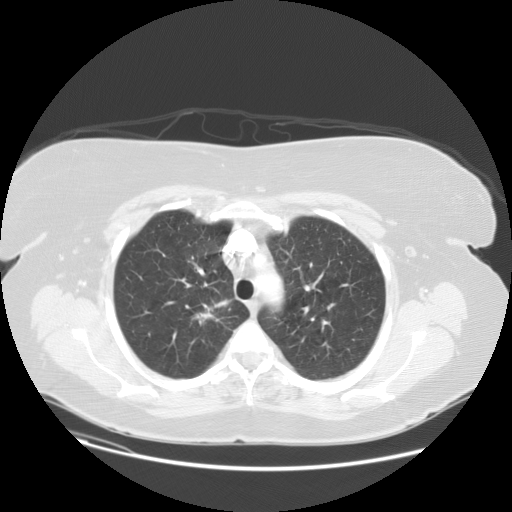
One axial slice (103 of 133, counting up from the lowest) of a chest CT acquired at 120 kVp with the STANDARD kernel; the image is 400 mm wide and the slice is 2.50 mm thick.
Pulmonary nodule at left=193, top=304, right=220, bottom=325 (box = the one reader's outline on this slice), outlined by all four readers, one of them on this slice; longest diameter on this slice 21.2 mm. Ratings across the readers, for the whole nodule: texture from 3/5 (part-solid) to 5/5 (solid) across the four readers; margin from 1/5 (indistinct) to 3/5 across the four readers; sphericity from 2/5 to 4/5 across the four readers; calcification absent from all four readers; internal structure soft tissue, all four readers agreeing; subtlety 5/5 from all four readers; malignancy likelihood from 3/5 to 5/5 across the four readers. Scale key (1–5): texture non-solid→solid, margin indistinct→circumscribed, sphericity linear→round, subtlety extremely subtle→obvious, malignancy likelihood highly unlikely→highly suspicious of cancer. Box edges are in pixels from the top-left corner of the image.